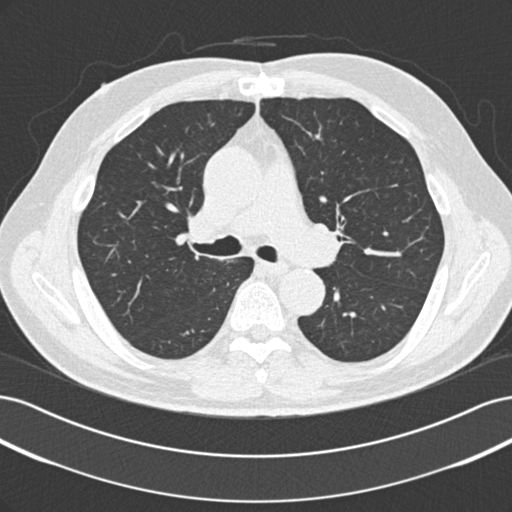
Chest CT, axial plane, 120 kVp, kernel B30f. Slice 148/229 from the bottom of the scan; thickness 2.00 mm; image width 360 mm.
This slice carries no reader outline of a nodule 3 mm or larger.